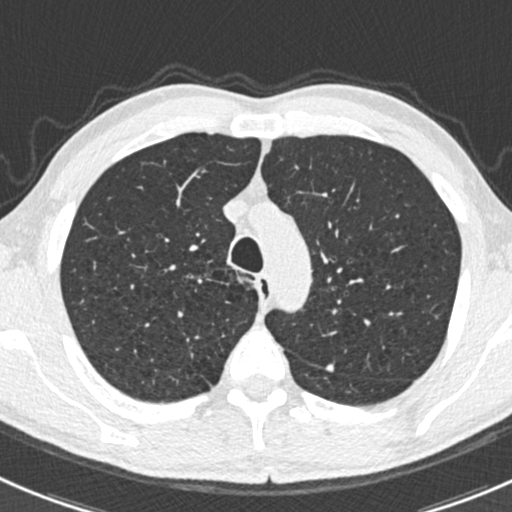
Axial slice 427 of 538 of a chest CT (slice 1 is the lowest), reconstructed with the B30f kernel at 120 kVp; 0.75 mm slice thickness and 310 mm image width.
Pulmonary nodule, outlined by all four readers. Box on this slice left=324, top=362, right=335, bottom=373, the union of the readers' outlines on this slice; longest diameter on this slice 6.1 mm on average over the four outlines (4.4–7.9 mm). Ratings, by the readers' most common answer with dissent counted, for the whole nodule: texture 5/5 (solid) from all four readers; margin split among the readers: 4/5 (two), 5/5 (circumscribed) (two); sphericity 5/5 (round) by three of four readers; the rest gave 4/5 (one); calcification solid calcification by three of four readers, absent (one); internal structure soft tissue, all four readers agreeing; subtlety 4/5 by two of four readers; the rest gave 2/5 (one), 5/5 (one); malignancy likelihood 1/5, all four readers agreeing. Scale key (1–5): texture non-solid→solid, margin indistinct→circumscribed, sphericity linear→round, subtlety extremely subtle→obvious, malignancy likelihood highly unlikely→highly suspicious of cancer. Box edges are in pixels from the top-left corner of the image.